Axial slice 159 of 231 of a chest CT (slice 1 is the lowest), reconstructed with the D kernel at 120 kVp; 1.00 mm slice thickness and 341 mm image width.
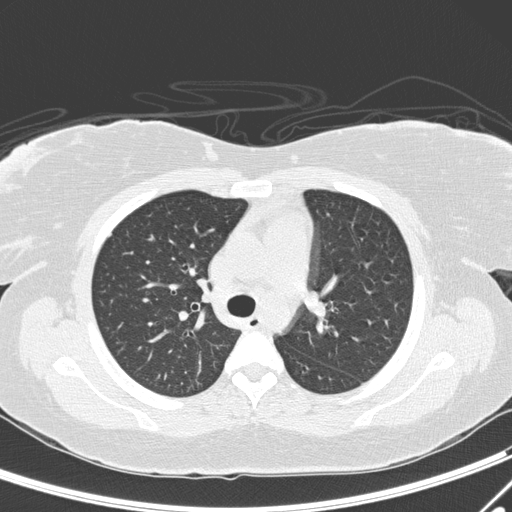
Pulmonary nodule outlined by one of the four readers; box left=108, top=233, right=111, bottom=237 (that reader's outline on this slice); longest diameter on this slice 3.3 mm. Ratings by that reader, for the whole nodule: texture 5/5 (solid); margin 5/5 (circumscribed); sphericity 4/5; calcification absent; internal structure soft tissue; subtlety 3/5; malignancy likelihood 1/5. Scale key (1–5): texture non-solid→solid, margin indistinct→circumscribed, sphericity linear→round, subtlety extremely subtle→obvious, malignancy likelihood highly unlikely→highly suspicious of cancer. Box edges are in pixels from the top-left corner of the image.